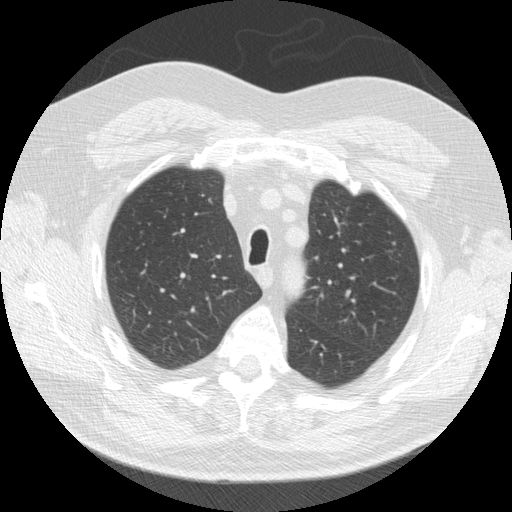
One axial slice (125 of 155, counting up from the lowest) of a chest CT acquired at 120 kVp with the STANDARD kernel; the image is 360 mm wide and the slice is 2.50 mm thick.
Pulmonary nodule, outlined by one of the four readers. Box on this slice left=391, top=241, right=396, bottom=246, that reader's outline on this slice; longest diameter on this slice 4.5 mm. Ratings by that reader, for the whole nodule: texture 1/5 (non-solid); margin 3/5; sphericity 4/5; calcification absent; internal structure soft tissue; subtlety 1/5; malignancy likelihood 2/5. Scale key (1–5): texture non-solid→solid, margin indistinct→circumscribed, sphericity linear→round, subtlety extremely subtle→obvious, malignancy likelihood highly unlikely→highly suspicious of cancer. Box edges are in pixels from the top-left corner of the image.